Axial slice 336 of 497 of a chest CT (slice 1 is the lowest), reconstructed with the STANDARD kernel at 120 kVp; 1.25 mm slice thickness and 360 mm image width.
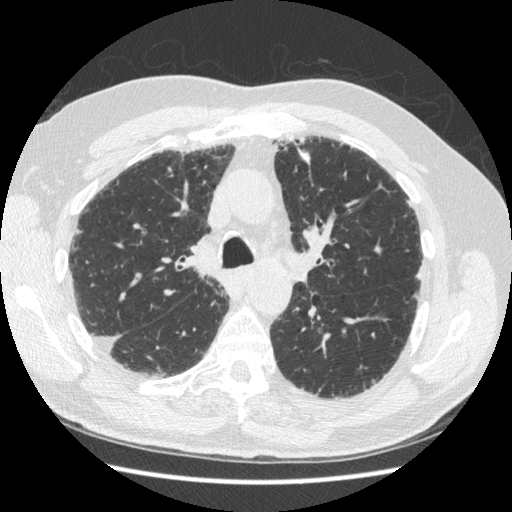
Pulmonary nodule at left=296, top=148, right=311, bottom=166 (box = the union of the readers' outlines on this slice), outlined by all four readers; median longest diameter on this slice 11.9 mm (readers' outlines 8.8–15.6 mm). Ratings, median across the readers with their spread, for the whole nodule: texture 5/5 (solid), all four readers agreeing; margin 5/5 (circumscribed) at the median of four readers, spread 3/5 to 5/5 (circumscribed); median sphericity 4.5/5 (readers ranged 2/5 to 5/5 (round)); calcification solid calcification from all four readers; internal structure soft tissue, all four readers agreeing; subtlety 5/5, all four readers agreeing; malignancy likelihood 1/5 from all four readers. Scale key (1–5): texture non-solid→solid, margin indistinct→circumscribed, sphericity linear→round, subtlety extremely subtle→obvious, malignancy likelihood highly unlikely→highly suspicious of cancer. Box edges are in pixels from the top-left corner of the image.